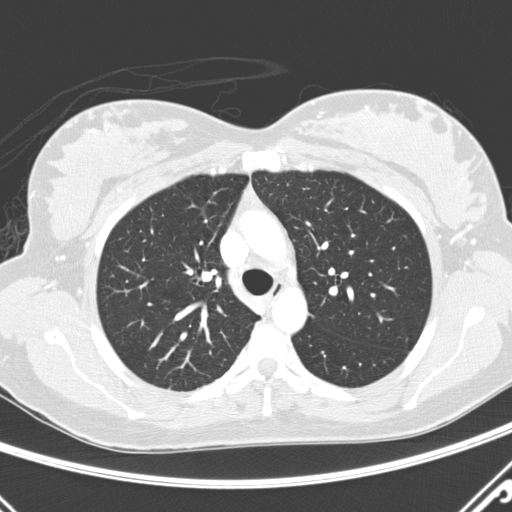
Axial slice 206 of 290 of a chest CT (slice 1 is the lowest), reconstructed with the D kernel at 120 kVp; 2.00 mm slice thickness and 332 mm image width.
Pulmonary nodule outlined by one of the four readers; box left=168, top=385, right=172, bottom=389 (that reader's outline on this slice); longest diameter on this slice 3.7 mm. That reader's ratings, for the whole nodule: texture 4/5; margin 4/5; sphericity 4/5; calcification absent; internal structure soft tissue; subtlety 5/5; malignancy likelihood 3/5. Scale key (1–5): texture non-solid→solid, margin indistinct→circumscribed, sphericity linear→round, subtlety extremely subtle→obvious, malignancy likelihood highly unlikely→highly suspicious of cancer. Box edges are in pixels from the top-left corner of the image.